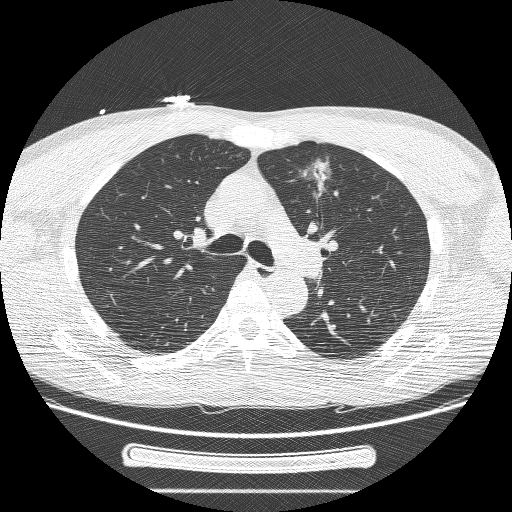
Axial chest CT slice 160 of 244 (counted from the lowest slice); 1.25 mm thick, image width 373 mm. Pulmonary nodule outlined by three of the four readers, two of them on this slice; box left=295, top=154, right=335, bottom=204 (the union of the readers' outlines on this slice); longest diameter on this slice 33.9–35.9 mm across the two outlines. Ratings across the readers, for the whole nodule: texture from 3/5 (part-solid) to 5/5 (solid) across the three readers; margin from 1/5 (indistinct) to 3/5 across the three readers; sphericity from 2/5 to 4/5 across the three readers; calcification absent from all three readers; internal structure soft tissue, all three readers agreeing; subtlety 5/5, all three readers agreeing; malignancy likelihood rated between 3 and 5 out of 5 by the three readers. Scale key (1–5): texture non-solid→solid, margin indistinct→circumscribed, sphericity linear→round, subtlety extremely subtle→obvious, malignancy likelihood highly unlikely→highly suspicious of cancer. Box edges are in pixels from the top-left corner of the image.
Scan settings: 120 kVp, BONE reconstruction kernel.